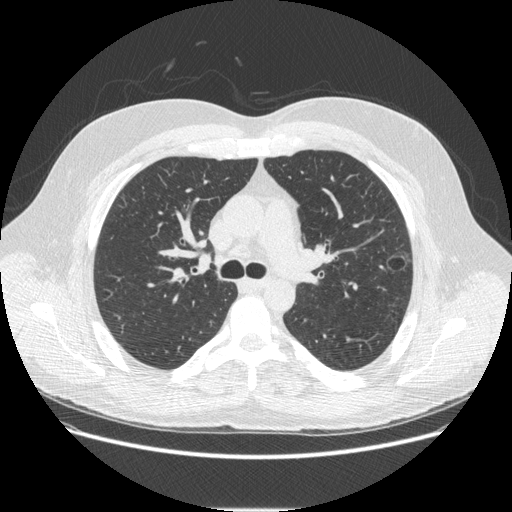
Axial chest CT slice 314 of 497 (counted from the lowest slice); 1.25 mm thick, image width 390 mm. Pulmonary nodule, outlined by all four readers. Box on this slice left=386, top=251, right=412, bottom=273, the union of the readers' outlines on this slice; longest diameter on this slice 20.2–21.1 mm across the four outlines. Ratings across the readers, for the whole nodule: texture from 1/5 (non-solid) to 3/5 (part-solid) across the four readers; margin from 2/5 to 4/5 across the four readers; sphericity from 3/5 (ovoid) to 5/5 (round) across the four readers; calcification absent, all four readers agreeing; internal structure split among the readers: air (two), soft tissue (two); subtlety 1–5/5 (the readers disagree); malignancy likelihood rated between 1 and 5 out of 5 by the four readers. Scale key (1–5): texture non-solid→solid, margin indistinct→circumscribed, sphericity linear→round, subtlety extremely subtle→obvious, malignancy likelihood highly unlikely→highly suspicious of cancer. Box edges are in pixels from the top-left corner of the image.
Tube voltage 120 kVp; convolution kernel STANDARD.